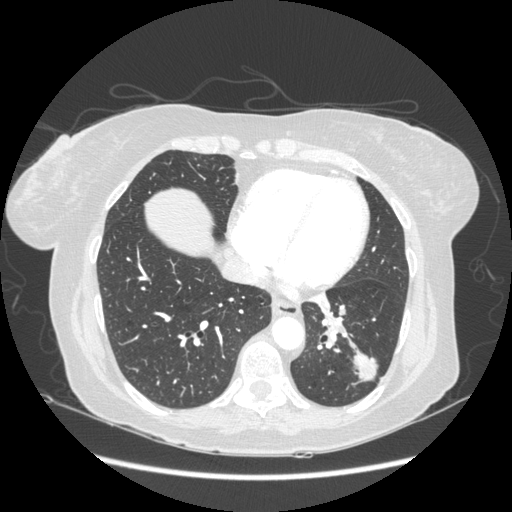
Slice 80/230 of a chest CT, counting up from the lowest; image width 380 mm, slice thickness 1.25 mm. Pulmonary nodule, outlined by all four readers. Box on this slice left=352, top=350, right=379, bottom=383, the union of the readers' outlines on this slice; longest diameter on this slice 24.2 mm on average over the four outlines (22.0–25.2 mm). The readers' prevailing ratings and who disagreed, for the whole nodule: texture 5/5 (solid), all four readers agreeing; margin 4/5 by two of four readers; the rest gave 3/5 (one), 5/5 (circumscribed) (one); most readers (three of four) put sphericity at 3/5 (ovoid), others 5/5 (round) (one); calcification absent, all four readers agreeing; internal structure soft tissue from all four readers; subtlety 5/5 from all four readers; malignancy likelihood 5/5 by three of four readers; the rest gave 3/5 (one). Scale key (1–5): texture non-solid→solid, margin indistinct→circumscribed, sphericity linear→round, subtlety extremely subtle→obvious, malignancy likelihood highly unlikely→highly suspicious of cancer. Box edges are in pixels from the top-left corner of the image.
Acquired at 120 kVp and reconstructed with the STANDARD kernel.